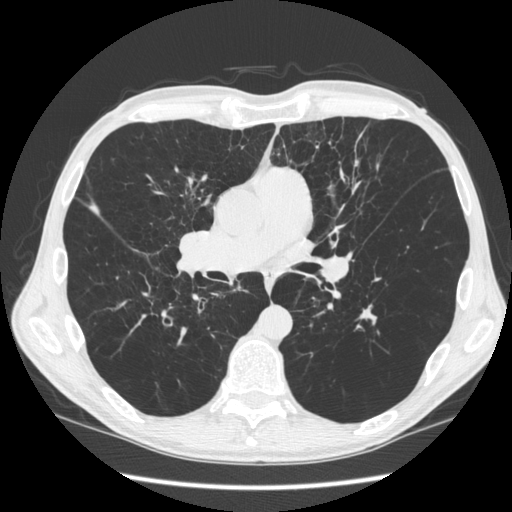
One axial slice (321 of 583, counting up from the lowest) of a chest CT acquired at 120 kVp with the STANDARD kernel; the image is 360 mm wide and the slice is 1.25 mm thick.
Pulmonary nodule at left=358, top=305, right=376, bottom=325 (box = the union of the readers' outlines on this slice), outlined by two of the four readers; median longest diameter on this slice 14.0 mm (readers' outlines 13.7–14.3 mm). Median ratings and the readers' spread, for the whole nodule: texture 5/5 (solid) from both readers; median margin 2.5/5 (readers ranged 1/5 (indistinct) to 4/5); median sphericity 1.5/5 (readers ranged 1/5 (linear) to 2/5); calcification absent, both readers agreeing; internal structure soft tissue from both readers; subtlety 5/5 from both readers; median malignancy likelihood 2.5/5 (readers ranged 2–3). Scale key (1–5): texture non-solid→solid, margin indistinct→circumscribed, sphericity linear→round, subtlety extremely subtle→obvious, malignancy likelihood highly unlikely→highly suspicious of cancer. Box edges are in pixels from the top-left corner of the image.